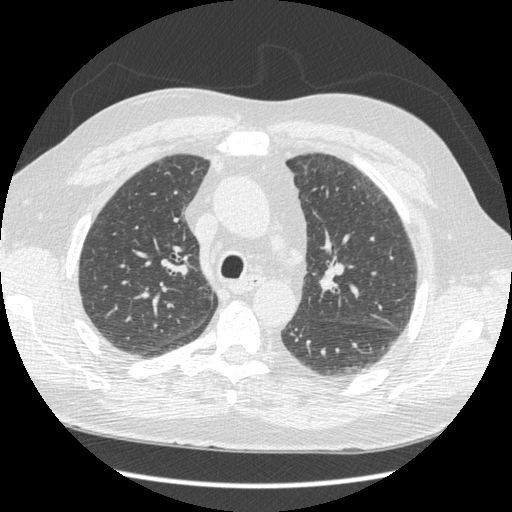
Axial slice 278 of 429 of a chest CT (slice 1 is the lowest), reconstructed with the STANDARD kernel at 120 kVp; 1.25 mm slice thickness and 360 mm image width.
This slice carries no reader outline of a nodule 3 mm or larger.